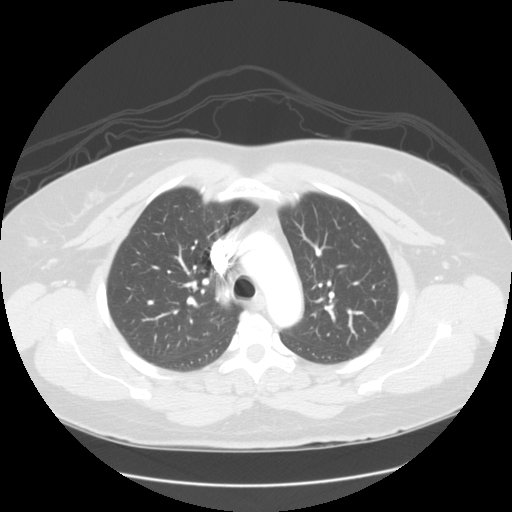
One axial slice (103 of 133, counting up from the lowest) of a chest CT acquired at 120 kVp with the STANDARD kernel; the image is 380 mm wide and the slice is 2.50 mm thick.
The readers outlined no nodule of 3 mm or more on this slice.